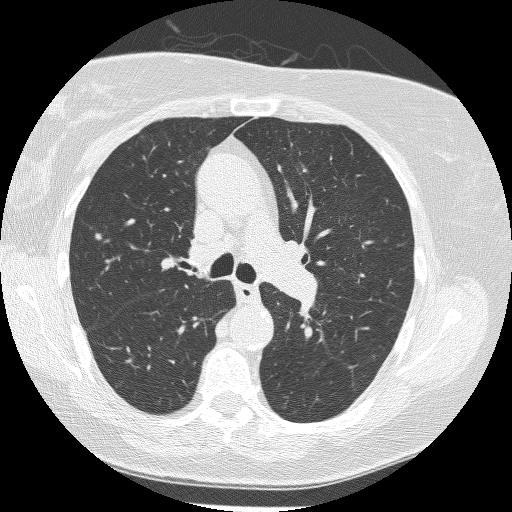
Axial slice 161 of 240 of a chest CT (slice 1 is the lowest), reconstructed with the BONE kernel at 120 kVp; 1.25 mm slice thickness and 309 mm image width.
Pulmonary nodule outlined by two of the four readers; box left=94, top=233, right=102, bottom=240 (the union of the readers' outlines on this slice); longest diameter on this slice 5.2–5.4 mm across the two outlines. The readers' ratings, as ranges where they differ, for the whole nodule: texture from 4/5 to 5/5 (solid) across the two readers; margin from 3/5 to 5/5 (circumscribed) across the two readers; sphericity from 3/5 (ovoid) to 4/5 across the two readers; calcification absent, both readers agreeing; internal structure soft tissue, both readers agreeing; subtlety rated between 3 and 4 out of 5 by the two readers; malignancy likelihood rated between 2 and 4 out of 5 by the two readers. Scale key (1–5): texture non-solid→solid, margin indistinct→circumscribed, sphericity linear→round, subtlety extremely subtle→obvious, malignancy likelihood highly unlikely→highly suspicious of cancer. Box edges are in pixels from the top-left corner of the image.